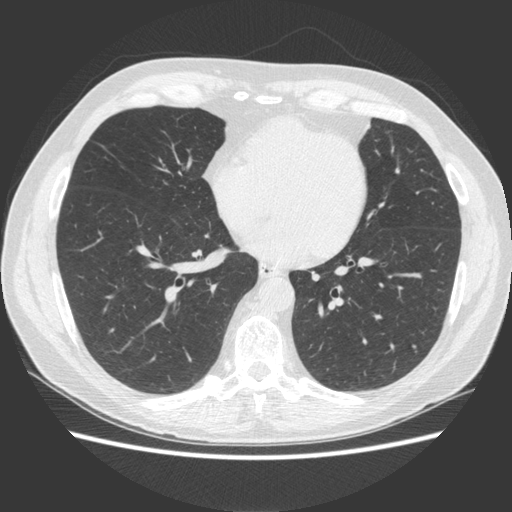
Axial slice 196 of 500 of a chest CT (slice 1 is the lowest), reconstructed with the STANDARD kernel at 120 kVp; 1.25 mm slice thickness and 360 mm image width.
Pulmonary nodule at left=410, top=343, right=418, bottom=349 (box = the union of the readers' outlines on this slice), outlined by three of the four readers; the three outlines give a longest diameter on this slice between 2.9 and 6.6 mm. Ratings across the readers, for the whole nodule: texture from 4/5 to 5/5 (solid) across the three readers; margin from 4/5 to 5/5 (circumscribed) across the three readers; sphericity from 3/5 (ovoid) to 5/5 (round) across the three readers; calcification absent, all three readers agreeing; internal structure soft tissue from all three readers; subtlety 4–5/5 (the readers disagree); malignancy likelihood from 2/5 to 4/5 across the three readers. Scale key (1–5): texture non-solid→solid, margin indistinct→circumscribed, sphericity linear→round, subtlety extremely subtle→obvious, malignancy likelihood highly unlikely→highly suspicious of cancer. Box edges are in pixels from the top-left corner of the image.